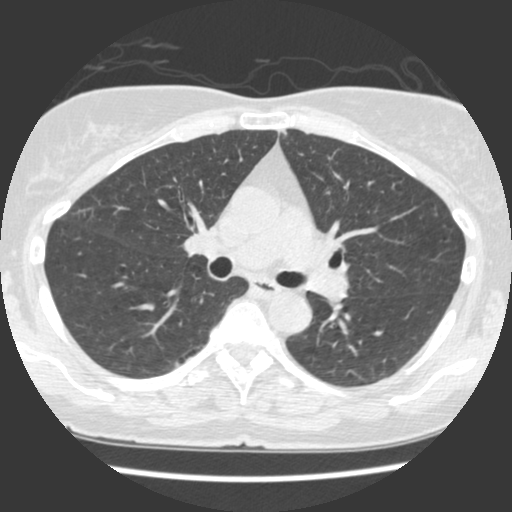
Axial chest CT slice 236 of 429 (counted from the lowest slice); 1.25 mm thick, image width 300 mm. Pulmonary nodule, outlined by one of the four readers. Box on this slice left=282, top=130, right=286, bottom=135, that reader's outline on this slice; longest diameter on this slice 3.8 mm. That reader's ratings, for the whole nodule: texture 5/5 (solid); margin 2/5; sphericity 2/5; calcification absent; internal structure soft tissue; subtlety 2/5; malignancy likelihood 1/5. Scale key (1–5): texture non-solid→solid, margin indistinct→circumscribed, sphericity linear→round, subtlety extremely subtle→obvious, malignancy likelihood highly unlikely→highly suspicious of cancer. Box edges are in pixels from the top-left corner of the image.
Scan settings: 120 kVp, STANDARD reconstruction kernel.